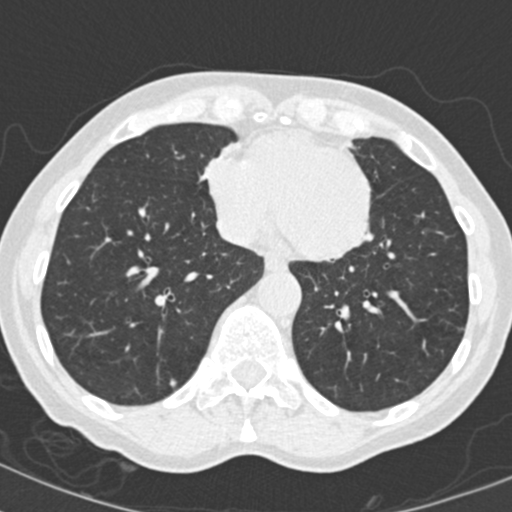
Axial slice 78 of 202 of a chest CT (slice 1 is the lowest), reconstructed with the B30f kernel at 120 kVp; 2.00 mm slice thickness and 290 mm image width.
Pulmonary nodule, outlined by all four readers. Box on this slice left=169, top=377, right=177, bottom=388, the union of the readers' outlines on this slice; longest diameter on this slice 4.9–6.3 mm across the four outlines. The readers' ratings, as ranges where they differ, for the whole nodule: texture from 3/5 (part-solid) to 5/5 (solid) across the four readers; margin from 1/5 (indistinct) to 5/5 (circumscribed) across the four readers; sphericity from 2/5 to 5/5 (round) across the four readers; calcification: absent (three), central calcification (one); internal structure soft tissue, all four readers agreeing; subtlety 3–4/5 (the readers disagree); malignancy likelihood rated between 1 and 3 out of 5 by the four readers. Scale key (1–5): texture non-solid→solid, margin indistinct→circumscribed, sphericity linear→round, subtlety extremely subtle→obvious, malignancy likelihood highly unlikely→highly suspicious of cancer. Box edges are in pixels from the top-left corner of the image.